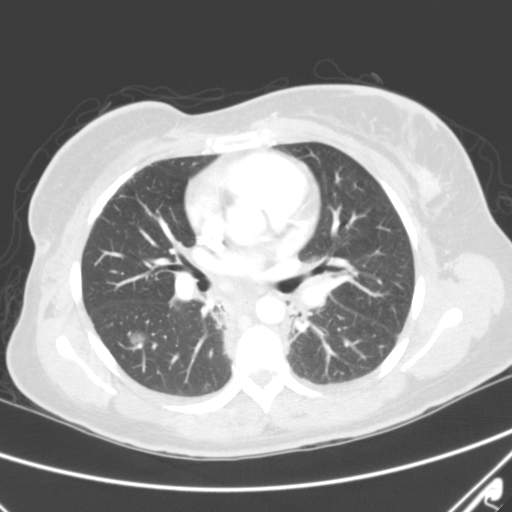
One axial slice (148 of 263, counting up from the lowest) of a chest CT acquired at 120 kVp with the B kernel; the image is 340 mm wide and the slice is 2.00 mm thick.
Pulmonary nodule outlined two times (the source holds three more outlines, not used); box left=130, top=331, right=148, bottom=345 (the union of the readers' outlines on this slice); median longest diameter on this slice 11.3 mm (readers' outlines 10.2–12.4 mm). Median ratings and the readers' spread, for the whole nodule: texture 2/5 at the median of two readers, spread 1/5 (non-solid) to 3/5 (part-solid); margin 2.5/5 at the median of two readers, spread 2/5 to 3/5; sphericity 3.5/5 at the median of two readers, spread 3/5 (ovoid) to 4/5; calcification absent from both readers; internal structure soft tissue, both readers agreeing; subtlety 3/5 from both readers; median malignancy likelihood 3/5 (readers ranged 2–4). Scale key (1–5): texture non-solid→solid, margin indistinct→circumscribed, sphericity linear→round, subtlety extremely subtle→obvious, malignancy likelihood highly unlikely→highly suspicious of cancer. Box edges are in pixels from the top-left corner of the image.